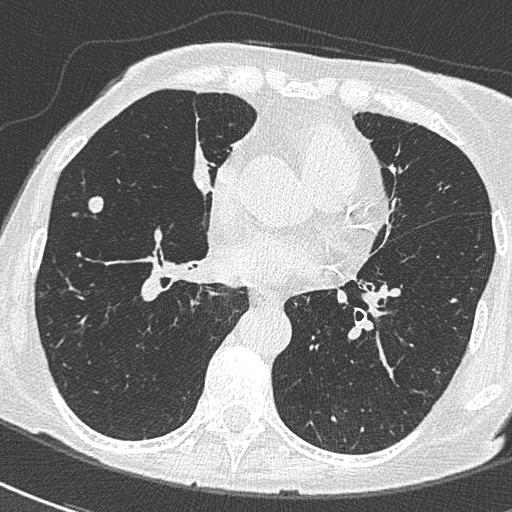
One axial slice (288 of 588, counting up from the lowest) of a chest CT acquired at 120 kVp with the B50f kernel; the image is 263 mm wide and the slice is 0.60 mm thick.
Pulmonary nodule outlined by all four readers; box left=88, top=196, right=105, bottom=214 (the union of the readers' outlines on this slice); median longest diameter on this slice 9.7 mm (readers' outlines 9.4–10.4 mm). Ratings, median across the readers with their spread, for the whole nodule: texture 5/5 (solid), all four readers agreeing; median margin 5/5 (circumscribed) (readers ranged 4/5 to 5/5 (circumscribed)); sphericity 3.5/5 at the median of four readers, spread 3/5 (ovoid) to 5/5 (round); calcification absent, all four readers agreeing; internal structure soft tissue, all four readers agreeing; subtlety 5/5 at the median of four readers, spread 4–5; median malignancy likelihood 3/5 (readers ranged 2–3). Scale key (1–5): texture non-solid→solid, margin indistinct→circumscribed, sphericity linear→round, subtlety extremely subtle→obvious, malignancy likelihood highly unlikely→highly suspicious of cancer. Box edges are in pixels from the top-left corner of the image.